One axial slice (166 of 557, counting up from the lowest) of a chest CT acquired at 120 kVp with the STANDARD kernel; the image is 360 mm wide and the slice is 1.25 mm thick.
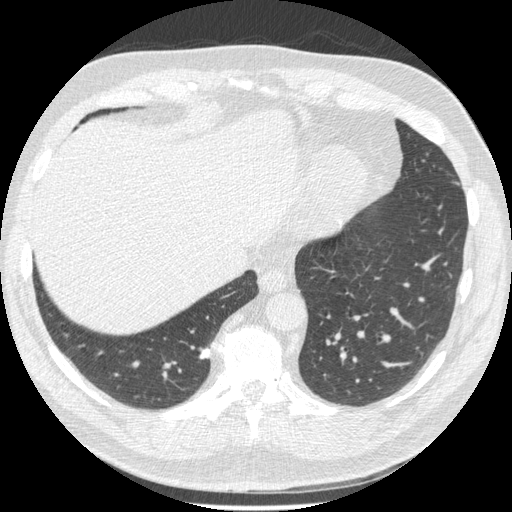
Pulmonary nodule at left=198, top=348, right=211, bottom=360 (box = the union of the readers' outlines on this slice), outlined by all four readers; longest diameter on this slice 9.2 mm on average over the four outlines (6.5–11.4 mm). The readers' prevailing ratings and who disagreed, for the whole nodule: texture 5/5 (solid), all four readers agreeing; most readers (three of four) put margin at 5/5 (circumscribed), others 2/5 (one); sphericity split among the readers: 4/5 (two), 5/5 (round) (two); calcification solid calcification by two of four readers, absent (one), central calcification (one); internal structure soft tissue from all four readers; subtlety 5/5 by two of four readers; the rest gave 3/5 (one), 4/5 (one); most readers (three of four) put malignancy likelihood at 1/5, others 4/5 (one). Scale key (1–5): texture non-solid→solid, margin indistinct→circumscribed, sphericity linear→round, subtlety extremely subtle→obvious, malignancy likelihood highly unlikely→highly suspicious of cancer. Box edges are in pixels from the top-left corner of the image.